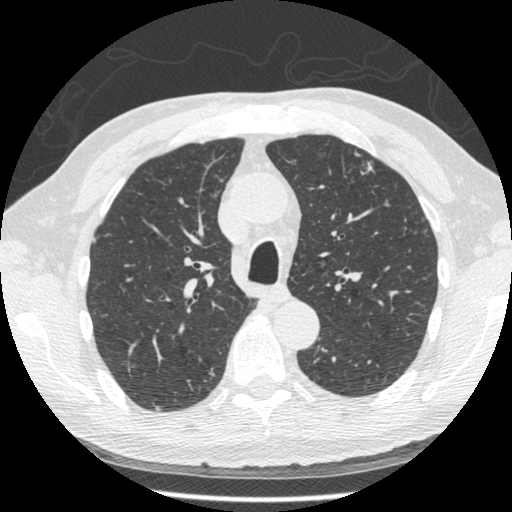
Axial slice 334 of 481 of a chest CT (slice 1 is the lowest), reconstructed with the STANDARD kernel at 120 kVp; 1.25 mm slice thickness and 340 mm image width.
Two pulmonary nodules on this slice, listed from the image's left to its right. (1) Pulmonary nodule, outlined by one of the four readers. Box on this slice left=215, top=175, right=224, bottom=182, that reader's outline on this slice; longest diameter on this slice 6.8 mm. That reader's ratings, for the whole nodule: texture 2/5; margin 2/5; sphericity 4/5; calcification absent; internal structure soft tissue; subtlety 3/5; malignancy likelihood 3/5. (2) Pulmonary nodule at left=361, top=160, right=375, bottom=174 (box = the union of the readers' outlines on this slice), outlined by two of the four readers; longest diameter on this slice 9.9–11.7 mm across the two outlines. The readers' ratings, as ranges where they differ, for the whole nodule: texture from 2/5 to 4/5 across the two readers; margin from 1/5 (indistinct) to 4/5 across the two readers; sphericity from 2/5 to 3/5 (ovoid) across the two readers; calcification absent, both readers agreeing; internal structure soft tissue from both readers; subtlety 2–4/5 (the readers disagree); malignancy likelihood 1–3/5 (the readers disagree). Scale key (1–5): texture non-solid→solid, margin indistinct→circumscribed, sphericity linear→round, subtlety extremely subtle→obvious, malignancy likelihood highly unlikely→highly suspicious of cancer. Box edges are in pixels from the top-left corner of the image.